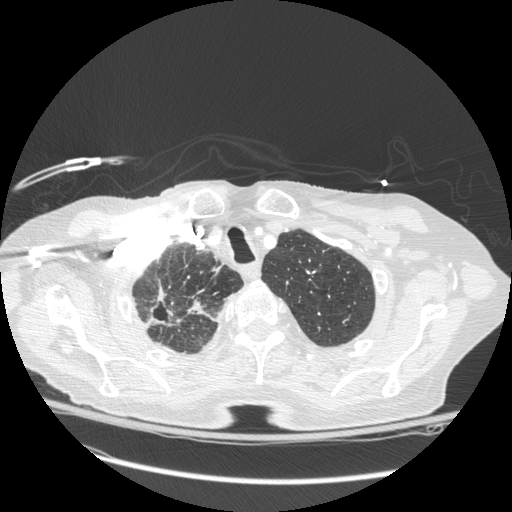
Axial slice 234 of 272 of a chest CT (slice 1 is the lowest), reconstructed with the STANDARD kernel at 120 kVp; 1.25 mm slice thickness and 380 mm image width.
Pulmonary nodule outlined by all four readers, one of them on this slice; box left=151, top=293, right=172, bottom=325 (the one reader's outline on this slice); longest diameter on this slice 24.5 mm. Ratings across the readers, for the whole nodule: texture 5/5 (solid) from all four readers; margin from 3/5 to 5/5 (circumscribed) across the four readers; sphericity from 3/5 (ovoid) to 4/5 across the four readers; calcification absent, all four readers agreeing; internal structure soft tissue from all four readers; subtlety 5/5, all four readers agreeing; malignancy likelihood rated between 4 and 5 out of 5 by the four readers. Scale key (1–5): texture non-solid→solid, margin indistinct→circumscribed, sphericity linear→round, subtlety extremely subtle→obvious, malignancy likelihood highly unlikely→highly suspicious of cancer. Box edges are in pixels from the top-left corner of the image.